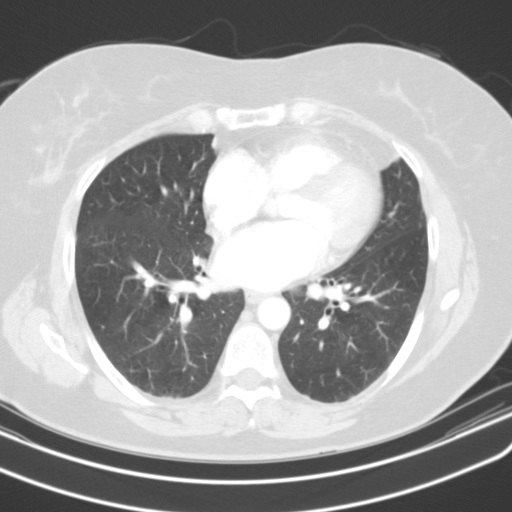
Axial chest CT slice 69 of 122 (counted from the lowest slice); 3.00 mm thick, image width 342 mm. Pulmonary nodule outlined by two of the four readers; box left=194, top=257, right=205, bottom=270 (the union of the readers' outlines on this slice); longest diameter on this slice 9.3 mm on average over the two outlines (8.4–10.2 mm). The readers' prevailing ratings and who disagreed, for the whole nodule: texture split among the readers: 4/5 (one), 5/5 (solid) (one); margin split among the readers: 1/5 (indistinct) (one), 4/5 (one); sphericity split among the readers: 2/5 (one), 4/5 (one); calcification absent, both readers agreeing; internal structure soft tissue, both readers agreeing; subtlety split among the readers: 2/5 (one), 4/5 (one); malignancy likelihood split among the readers: 2/5 (one), 5/5 (one). Scale key (1–5): texture non-solid→solid, margin indistinct→circumscribed, sphericity linear→round, subtlety extremely subtle→obvious, malignancy likelihood highly unlikely→highly suspicious of cancer. Box edges are in pixels from the top-left corner of the image.
Acquired at 130 kVp and reconstructed with the B31s kernel.